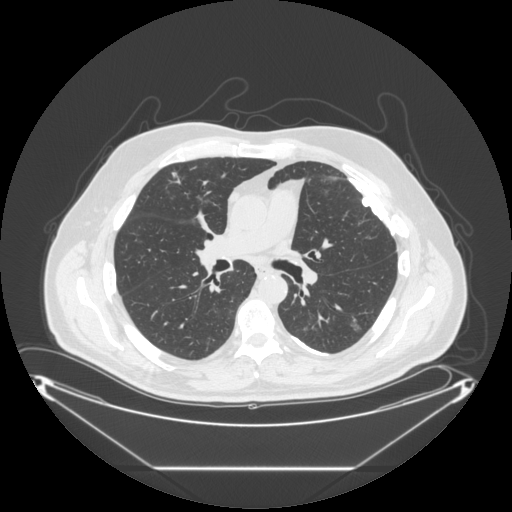
Axial chest CT slice 165 of 297 (counted from the lowest slice); tube voltage 120 kVp, convolution kernel STANDARD; slices 1.25 mm thick, image width 486 mm.
Two pulmonary nodules are outlined on this slice; from the image's left to its right: (1) Pulmonary nodule outlined by two of the four readers; box left=171, top=171, right=178, bottom=179 (the union of the readers' outlines on this slice); longest diameter on this slice 8.1 mm on average over the two outlines (7.7–8.5 mm). Ratings, by the readers' most common answer with dissent counted, for the whole nodule: texture 1/5 (non-solid), both readers agreeing; margin 2/5, both readers agreeing; sphericity 5/5 (round), both readers agreeing; calcification absent from both readers; internal structure soft tissue, both readers agreeing; subtlety split among the readers: 1/5 (one), 2/5 (one); malignancy likelihood split among the readers: 2/5 (one), 3/5 (one). (2) Pulmonary nodule at left=349, top=318, right=361, bottom=332 (box = the union of the readers' outlines on this slice), outlined by two of the four readers; longest diameter on this slice 12.0–14.5 mm across the two outlines. Ratings across the readers, for the whole nodule: texture from 1/5 (non-solid) to 5/5 (solid) across the two readers; margin from 2/5 to 5/5 (circumscribed) across the two readers; sphericity from 4/5 to 5/5 (round) across the two readers; calcification absent from both readers; internal structure soft tissue from both readers; subtlety from 1/5 to 4/5 across the two readers; malignancy likelihood 2/5 from both readers. Scale key (1–5): texture non-solid→solid, margin indistinct→circumscribed, sphericity linear→round, subtlety extremely subtle→obvious, malignancy likelihood highly unlikely→highly suspicious of cancer. Box edges are in pixels from the top-left corner of the image.